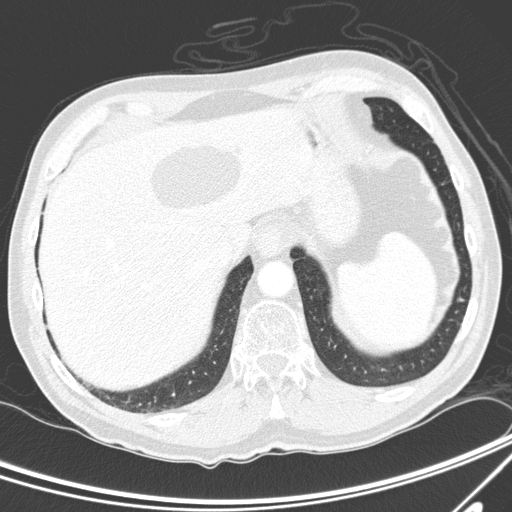
Axial chest CT slice 45 of 300 (counted from the lowest slice); 2.00 mm thick, image width 347 mm. Pulmonary nodule outlined by three of the four readers; box left=456, top=298, right=464, bottom=303 (the union of the readers' outlines on this slice); longest diameter on this slice 4.1 mm on average over the three outlines (2.1–5.8 mm). The readers' prevailing ratings and who disagreed, for the whole nodule: texture 5/5 (solid), all three readers agreeing; most readers (two of three) put margin at 5/5 (circumscribed), others 4/5 (one); sphericity 4/5 by two of three readers; the rest gave 5/5 (round) (one); calcification absent, all three readers agreeing; internal structure soft tissue from all three readers; most readers (two of three) put subtlety at 4/5, others 3/5 (one); most readers (two of three) put malignancy likelihood at 3/5, others 2/5 (one). Scale key (1–5): texture non-solid→solid, margin indistinct→circumscribed, sphericity linear→round, subtlety extremely subtle→obvious, malignancy likelihood highly unlikely→highly suspicious of cancer. Box edges are in pixels from the top-left corner of the image.
Acquired at 120 kVp and reconstructed with the D kernel.